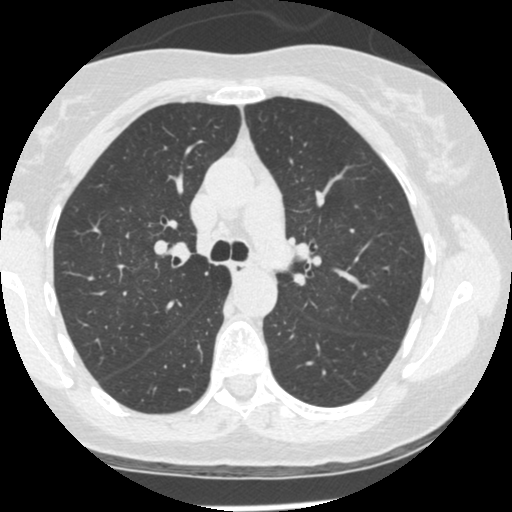
This is axial slice 295 of 465 (slice 1 is the lowest) of a chest CT; the image is 300 mm wide and the slice is 1.25 mm thick. Pulmonary nodule outlined by one of the four readers; box left=115, top=297, right=122, bottom=303 (that reader's outline on this slice); longest diameter on this slice 4.3 mm. Ratings by that reader, for the whole nodule: texture 1/5 (non-solid); margin 1/5 (indistinct); sphericity 3/5 (ovoid); calcification absent; internal structure soft tissue; subtlety 5/5; malignancy likelihood 3/5. Scale key (1–5): texture non-solid→solid, margin indistinct→circumscribed, sphericity linear→round, subtlety extremely subtle→obvious, malignancy likelihood highly unlikely→highly suspicious of cancer. Box edges are in pixels from the top-left corner of the image.
Acquired at 120 kVp and reconstructed with the STANDARD kernel.